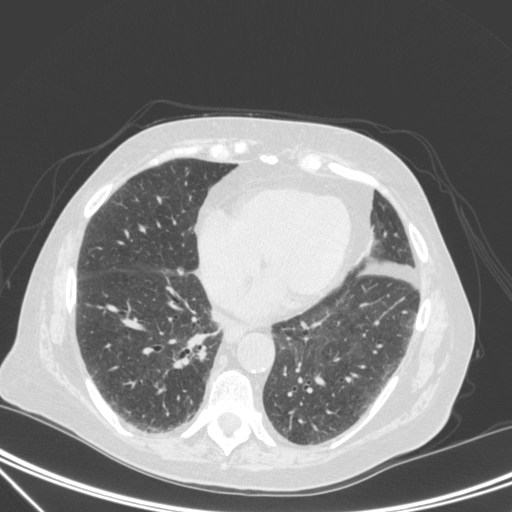
Axial chest CT slice 111 of 350 (counted from the lowest slice); 1.50 mm thick, image width 371 mm. Pulmonary nodule, outlined by one of the four readers. Box on this slice left=199, top=347, right=206, bottom=360, that reader's outline on this slice; longest diameter on this slice 9.9 mm. That reader's ratings, for the whole nodule: texture 5/5 (solid); margin 3/5; sphericity 3/5 (ovoid); calcification absent; internal structure soft tissue; subtlety 5/5; malignancy likelihood 4/5. Scale key (1–5): texture non-solid→solid, margin indistinct→circumscribed, sphericity linear→round, subtlety extremely subtle→obvious, malignancy likelihood highly unlikely→highly suspicious of cancer. Box edges are in pixels from the top-left corner of the image.
Acquired at 120 kVp and reconstructed with the C kernel.